Chest CT, axial plane, 120 kVp, kernel B70f. Slice 99/351 from the bottom of the scan; thickness 2.00 mm; image width 329 mm.
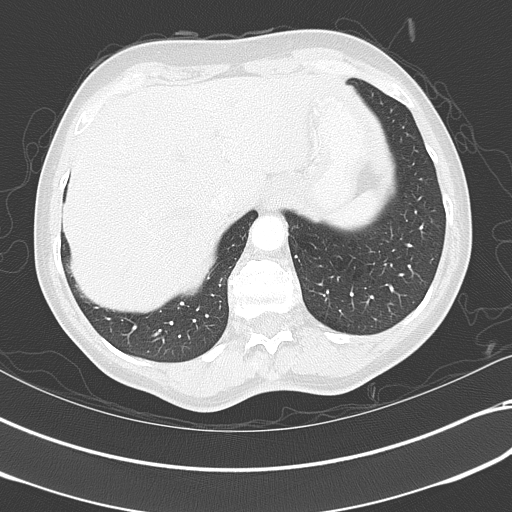
Pulmonary nodule outlined by one of the four readers; box left=179, top=301, right=185, bottom=306 (that reader's outline on this slice); longest diameter on this slice 4.1 mm. That reader's ratings, for the whole nodule: texture 5/5 (solid); margin 5/5 (circumscribed); sphericity 5/5 (round); calcification solid calcification; internal structure soft tissue; subtlety 3/5; malignancy likelihood 1/5. Scale key (1–5): texture non-solid→solid, margin indistinct→circumscribed, sphericity linear→round, subtlety extremely subtle→obvious, malignancy likelihood highly unlikely→highly suspicious of cancer. Box edges are in pixels from the top-left corner of the image.